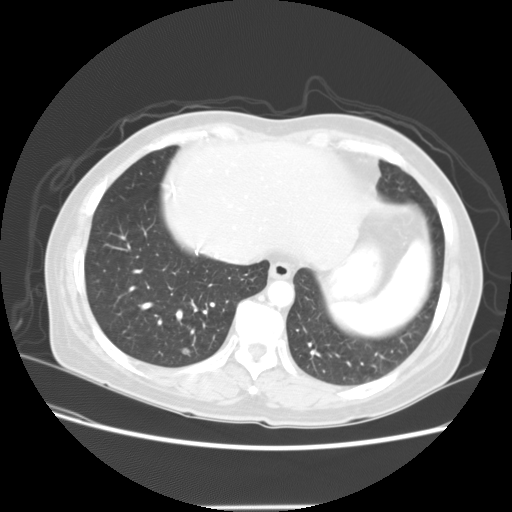
Axial slice 56 of 133 of a chest CT (slice 1 is the lowest), reconstructed with the STANDARD kernel at 120 kVp; 2.50 mm slice thickness and 360 mm image width.
Pulmonary nodule outlined by all four readers; box left=181, top=348, right=190, bottom=356 (the union of the readers' outlines on this slice); the four outlines give a longest diameter on this slice between 5.4 and 7.0 mm. The readers' ratings, as ranges where they differ, for the whole nodule: texture from 3/5 (part-solid) to 5/5 (solid) across the four readers; margin from 4/5 to 5/5 (circumscribed) across the four readers; sphericity from 4/5 to 5/5 (round) across the four readers; calcification absent, all four readers agreeing; internal structure soft tissue from all four readers; subtlety rated between 3 and 4 out of 5 by the four readers; malignancy likelihood rated between 2 and 3 out of 5 by the four readers. Scale key (1–5): texture non-solid→solid, margin indistinct→circumscribed, sphericity linear→round, subtlety extremely subtle→obvious, malignancy likelihood highly unlikely→highly suspicious of cancer. Box edges are in pixels from the top-left corner of the image.